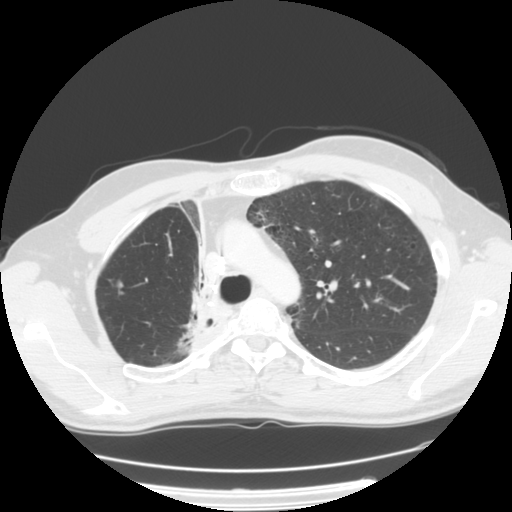
Axial slice 102 of 133 of a chest CT (slice 1 is the lowest), reconstructed with the STANDARD kernel at 120 kVp; 2.50 mm slice thickness and 360 mm image width.
Pulmonary nodule, outlined by all four readers. Box on this slice left=116, top=279, right=124, bottom=293, the union of the readers' outlines on this slice; the four outlines give a longest diameter on this slice between 4.1 and 11.0 mm. The readers' ratings, as ranges where they differ, for the whole nodule: texture 5/5 (solid) from all four readers; margin from 3/5 to 5/5 (circumscribed) across the four readers; sphericity from 3/5 (ovoid) to 5/5 (round) across the four readers; calcification absent, all four readers agreeing; internal structure soft tissue from all four readers; subtlety 3–5/5 (the readers disagree); malignancy likelihood rated between 2 and 4 out of 5 by the four readers. Scale key (1–5): texture non-solid→solid, margin indistinct→circumscribed, sphericity linear→round, subtlety extremely subtle→obvious, malignancy likelihood highly unlikely→highly suspicious of cancer. Box edges are in pixels from the top-left corner of the image.